Chest CT, axial plane, 120 kVp, kernel STANDARD. Slice 42/421 from the bottom of the scan; thickness 1.25 mm; image width 360 mm.
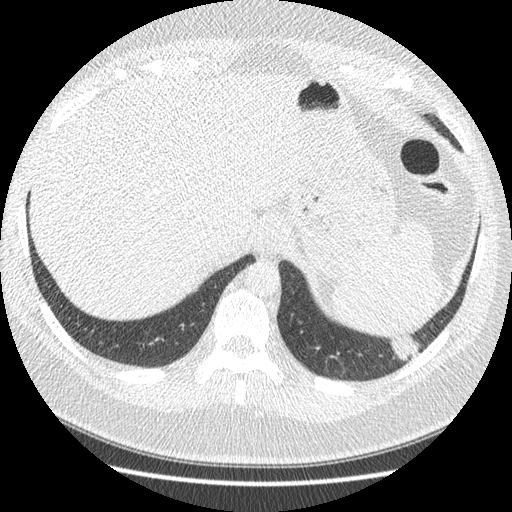
Pulmonary nodule outlined four times (the source holds four more outlines, not used); box left=389, top=334, right=420, bottom=361 (the union of the readers' outlines on this slice); median longest diameter on this slice 21.8 mm (readers' outlines 19.9–22.7 mm). Median ratings and the readers' spread, for the whole nodule: median texture 5/5 (solid) (readers ranged 4/5 to 5/5 (solid)); median margin 4/5 (readers ranged 3/5 to 4/5); sphericity 2.5/5 at the median of four readers, spread 2/5 to 4/5; calcification absent from all four readers; internal structure soft tissue from all four readers; median subtlety 5/5 (readers ranged 4–5); malignancy likelihood 3.5/5 at the median of four readers, spread 2–5. Scale key (1–5): texture non-solid→solid, margin indistinct→circumscribed, sphericity linear→round, subtlety extremely subtle→obvious, malignancy likelihood highly unlikely→highly suspicious of cancer. Box edges are in pixels from the top-left corner of the image.